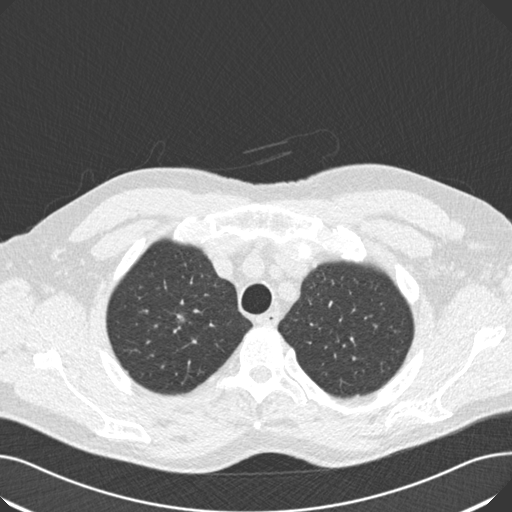
One axial slice (148 of 181, counting up from the lowest) of a chest CT acquired at 120 kVp with the B30f kernel; the image is 370 mm wide and the slice is 2.00 mm thick.
Pulmonary nodule, outlined by three of the four readers. Box on this slice left=177, top=314, right=185, bottom=322, the union of the readers' outlines on this slice; the three outlines give a longest diameter on this slice between 5.8 and 7.7 mm. Ratings across the readers, for the whole nodule: texture from 3/5 (part-solid) to 4/5 across the three readers; margin from 1/5 (indistinct) to 3/5 across the three readers; sphericity from 2/5 to 4/5 across the three readers; calcification absent, all three readers agreeing; internal structure soft tissue from all three readers; subtlety 2–3/5 (the readers disagree); malignancy likelihood rated between 2 and 3 out of 5 by the three readers. Scale key (1–5): texture non-solid→solid, margin indistinct→circumscribed, sphericity linear→round, subtlety extremely subtle→obvious, malignancy likelihood highly unlikely→highly suspicious of cancer. Box edges are in pixels from the top-left corner of the image.